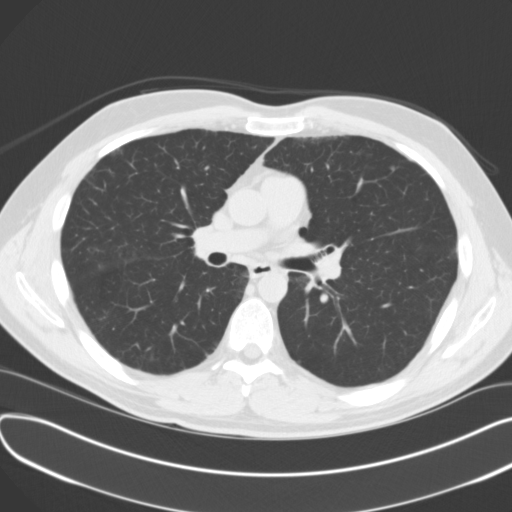
Axial chest CT slice 77 of 131 (counted from the lowest slice); 3.00 mm thick, image width 369 mm. Pulmonary nodule at left=390, top=165, right=395, bottom=171 (box = that reader's outline on this slice), outlined by one of the four readers; longest diameter on this slice 5.1 mm. That reader's ratings, for the whole nodule: texture 5/5 (solid); margin 4/5; sphericity 4/5; calcification absent; internal structure soft tissue; subtlety 2/5; malignancy likelihood 1/5. Scale key (1–5): texture non-solid→solid, margin indistinct→circumscribed, sphericity linear→round, subtlety extremely subtle→obvious, malignancy likelihood highly unlikely→highly suspicious of cancer. Box edges are in pixels from the top-left corner of the image.
Acquired at 120 kVp and reconstructed with the B31f kernel.